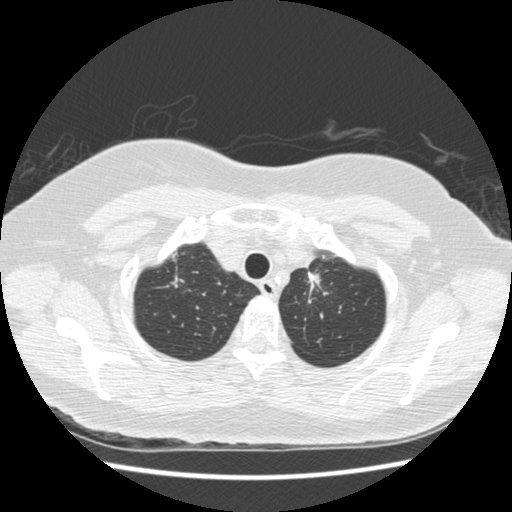
Axial chest CT slice 376 of 445 (counted from the lowest slice); tube voltage 120 kVp, convolution kernel STANDARD; slices 1.25 mm thick, image width 330 mm.
Pulmonary nodule at left=309, top=275, right=320, bottom=288 (box = that reader's outline on this slice), outlined by one of the four readers; longest diameter on this slice 9.5 mm. That reader's ratings, for the whole nodule: texture 5/5 (solid); margin 2/5; sphericity 2/5; calcification absent; internal structure soft tissue; subtlety 5/5; malignancy likelihood 4/5. Scale key (1–5): texture non-solid→solid, margin indistinct→circumscribed, sphericity linear→round, subtlety extremely subtle→obvious, malignancy likelihood highly unlikely→highly suspicious of cancer. Box edges are in pixels from the top-left corner of the image.